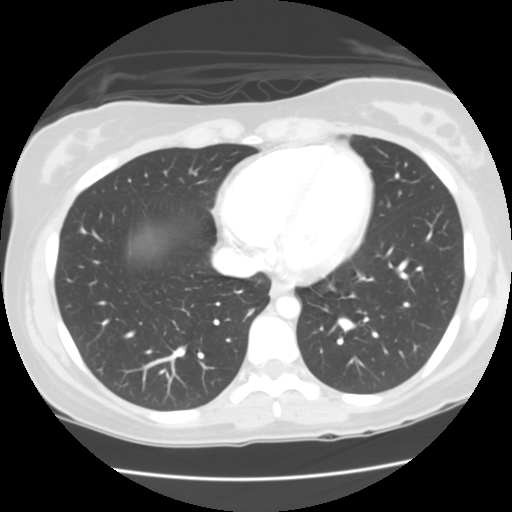
This is axial slice 63 of 133 (slice 1 is the lowest) of a chest CT; the image is 320 mm wide and the slice is 2.50 mm thick. Pulmonary nodule outlined by all four readers; box left=245, top=307, right=255, bottom=319 (the union of the readers' outlines on this slice); the four outlines give a longest diameter on this slice between 5.0 and 8.8 mm. Ratings across the readers, for the whole nodule: texture 5/5 (solid), all four readers agreeing; margin from 4/5 to 5/5 (circumscribed) across the four readers; sphericity from 3/5 (ovoid) to 5/5 (round) across the four readers; calcification absent, all four readers agreeing; internal structure soft tissue, all four readers agreeing; subtlety rated between 3 and 5 out of 5 by the four readers; malignancy likelihood rated between 2 and 4 out of 5 by the four readers. Scale key (1–5): texture non-solid→solid, margin indistinct→circumscribed, sphericity linear→round, subtlety extremely subtle→obvious, malignancy likelihood highly unlikely→highly suspicious of cancer. Box edges are in pixels from the top-left corner of the image.
Tube voltage 120 kVp; convolution kernel STANDARD.